One axial slice (312 of 465, counting up from the lowest) of a chest CT acquired at 120 kVp with the STANDARD kernel; the image is 300 mm wide and the slice is 1.25 mm thick.
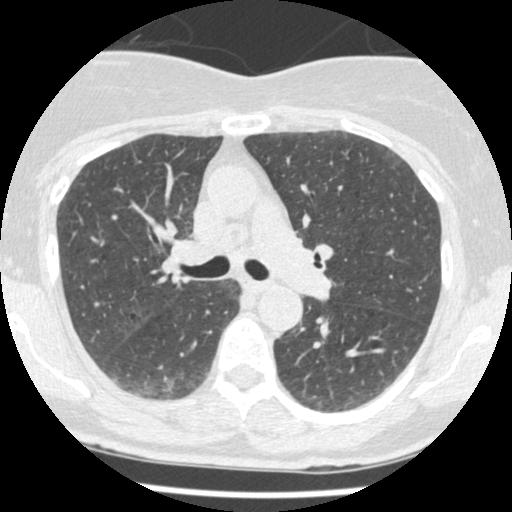
This slice carries no reader outline of a nodule 3 mm or larger.